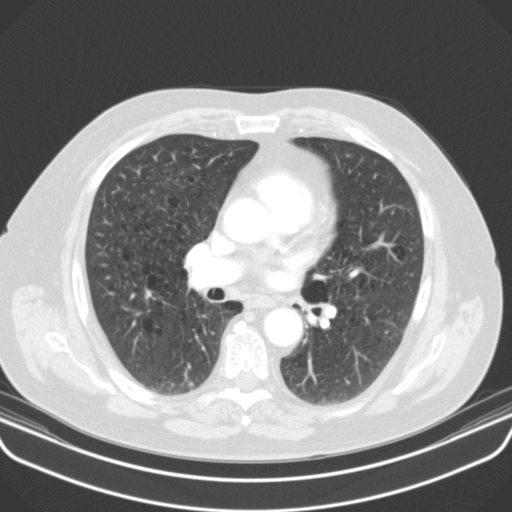
This is axial slice 61 of 107 (slice 1 is the lowest) of a chest CT; the image is 380 mm wide and the slice is 3.00 mm thick. Pulmonary nodule, outlined by all four readers, three of them on this slice. Box on this slice left=144, top=287, right=153, bottom=300, the union of the readers' outlines on this slice; longest diameter on this slice 8.3 mm on average over the three outlines (7.3–10.3 mm). Ratings, by the readers' most common answer with dissent counted, for the whole nodule: texture 4/5 by two of four readers; the rest gave 3/5 (part-solid) (one), 5/5 (solid) (one); most readers (three of four) put margin at 4/5, others 2/5 (one); sphericity 3/5 (ovoid) by two of four readers; the rest gave 4/5 (one), 5/5 (round) (one); calcification absent, all four readers agreeing; internal structure soft tissue, all four readers agreeing; subtlety 5/5, all four readers agreeing; malignancy likelihood 4/5 by two of four readers; the rest gave 2/5 (one), 3/5 (one). Scale key (1–5): texture non-solid→solid, margin indistinct→circumscribed, sphericity linear→round, subtlety extremely subtle→obvious, malignancy likelihood highly unlikely→highly suspicious of cancer. Box edges are in pixels from the top-left corner of the image.
Acquired at 130 kVp and reconstructed with the B31s kernel.